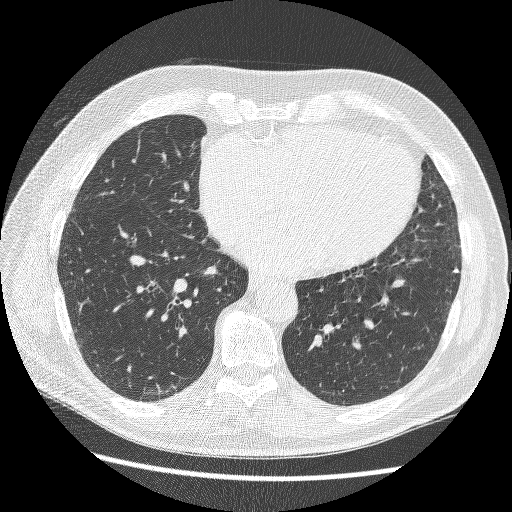
Chest CT, axial plane, 120 kVp, kernel BONE. Slice 102/264 from the bottom of the scan; thickness 1.25 mm; image width 360 mm.
Pulmonary nodule outlined by all four readers; box left=453, top=268, right=459, bottom=274 (the union of the readers' outlines on this slice); the four outlines give a longest diameter on this slice between 3.5 and 4.7 mm. The readers' ratings, as ranges where they differ, for the whole nodule: texture 5/5 (solid), all four readers agreeing; margin from 4/5 to 5/5 (circumscribed) across the four readers; sphericity from 2/5 to 4/5 across the four readers; calcification split among the readers: solid calcification (two), absent (two); internal structure soft tissue, all four readers agreeing; subtlety rated between 1 and 5 out of 5 by the four readers; malignancy likelihood 1/5 from all four readers. Scale key (1–5): texture non-solid→solid, margin indistinct→circumscribed, sphericity linear→round, subtlety extremely subtle→obvious, malignancy likelihood highly unlikely→highly suspicious of cancer. Box edges are in pixels from the top-left corner of the image.